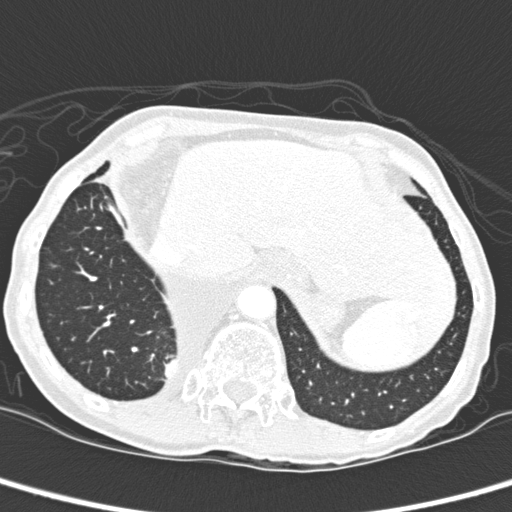
Axial chest CT slice 41 of 280 (counted from the lowest slice); 1.00 mm thick, image width 289 mm. Pulmonary nodule outlined by two of the four readers; box left=165, top=359, right=177, bottom=378 (the union of the readers' outlines on this slice); median longest diameter on this slice 11.6 mm (readers' outlines 10.9–12.4 mm). Ratings, median across the readers with their spread, for the whole nodule: texture 5/5 (solid), both readers agreeing; margin 4/5 from both readers; sphericity 3/5 (ovoid) from both readers; calcification absent, both readers agreeing; internal structure soft tissue, both readers agreeing; subtlety 5/5 from both readers; malignancy likelihood 2.5/5 at the median of two readers, spread 2–3. Scale key (1–5): texture non-solid→solid, margin indistinct→circumscribed, sphericity linear→round, subtlety extremely subtle→obvious, malignancy likelihood highly unlikely→highly suspicious of cancer. Box edges are in pixels from the top-left corner of the image.
Scan settings: 120 kVp, D reconstruction kernel.